One axial slice (71 of 230, counting up from the lowest) of a chest CT acquired at 120 kVp with the STANDARD kernel; the image is 380 mm wide and the slice is 1.25 mm thick.
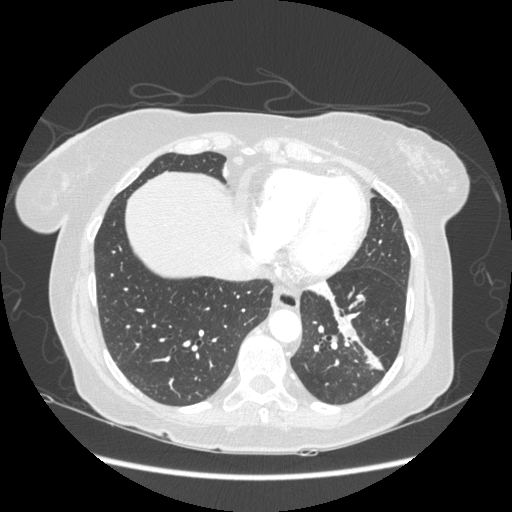
Pulmonary nodule outlined by all four readers, three of them on this slice; box left=363, top=345, right=384, bottom=370 (the union of the readers' outlines on this slice); longest diameter on this slice 12.1–23.8 mm across the three outlines. The readers' ratings, as ranges where they differ, for the whole nodule: texture 5/5 (solid), all four readers agreeing; margin from 3/5 to 5/5 (circumscribed) across the four readers; sphericity from 3/5 (ovoid) to 5/5 (round) across the four readers; calcification absent, all four readers agreeing; internal structure soft tissue from all four readers; subtlety 5/5, all four readers agreeing; malignancy likelihood rated between 3 and 5 out of 5 by the four readers. Scale key (1–5): texture non-solid→solid, margin indistinct→circumscribed, sphericity linear→round, subtlety extremely subtle→obvious, malignancy likelihood highly unlikely→highly suspicious of cancer. Box edges are in pixels from the top-left corner of the image.